Chest CT, axial plane, 120 kVp, kernel LUNG. Slice 80/214 from the bottom of the scan; thickness 1.25 mm; image width 420 mm.
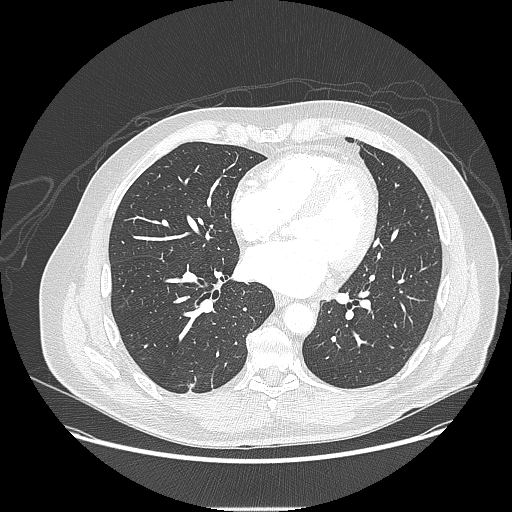
Pulmonary nodule outlined by all four readers, one of them on this slice; box left=187, top=383, right=195, bottom=391 (the one reader's outline on this slice); longest diameter on this slice 8.2 mm. The readers' ratings, as ranges where they differ, for the whole nodule: texture from 4/5 to 5/5 (solid) across the four readers; margin from 1/5 (indistinct) to 4/5 across the four readers; sphericity from 2/5 to 3/5 (ovoid) across the four readers; calcification absent from all four readers; internal structure soft tissue from all four readers; subtlety rated between 4 and 5 out of 5 by the four readers; malignancy likelihood from 3/5 to 4/5 across the four readers. Scale key (1–5): texture non-solid→solid, margin indistinct→circumscribed, sphericity linear→round, subtlety extremely subtle→obvious, malignancy likelihood highly unlikely→highly suspicious of cancer. Box edges are in pixels from the top-left corner of the image.